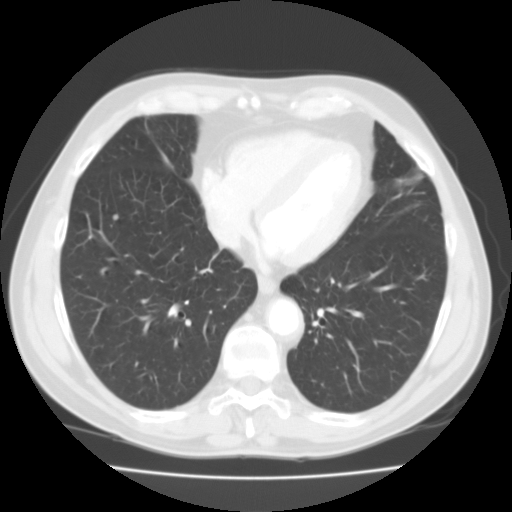
Axial chest CT slice 44 of 109 (counted from the lowest slice); tube voltage 135 kVp, convolution kernel FC01; slices 3.00 mm thick, image width 369 mm.
Pulmonary nodule, outlined by two of the four readers. Box on this slice left=113, top=214, right=119, bottom=221, the union of the readers' outlines on this slice; longest diameter on this slice 5.4 mm on average over the two outlines (5.2–5.6 mm). The readers' prevailing ratings and who disagreed, for the whole nodule: texture 5/5 (solid), both readers agreeing; margin 5/5 (circumscribed), both readers agreeing; sphericity split among the readers: 4/5 (one), 5/5 (round) (one); calcification absent, both readers agreeing; internal structure soft tissue from both readers; subtlety split among the readers: 3/5 (one), 4/5 (one); malignancy likelihood split among the readers: 1/5 (one), 3/5 (one). Scale key (1–5): texture non-solid→solid, margin indistinct→circumscribed, sphericity linear→round, subtlety extremely subtle→obvious, malignancy likelihood highly unlikely→highly suspicious of cancer. Box edges are in pixels from the top-left corner of the image.